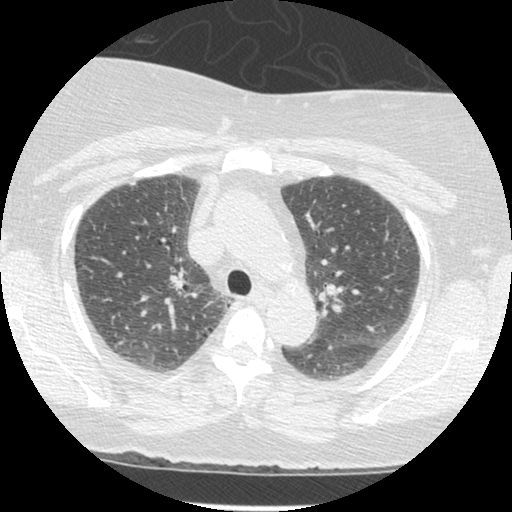
Slice 265/381 of a chest CT, counting up from the lowest; image width 320 mm, slice thickness 1.25 mm. Pulmonary nodule at left=130, top=183, right=135, bottom=185 (box = that reader's outline on this slice), outlined by one of the four readers; longest diameter on this slice 3.4 mm. That reader's ratings, for the whole nodule: texture 5/5 (solid); margin 5/5 (circumscribed); sphericity 3/5 (ovoid); calcification absent; internal structure soft tissue; subtlety 4/5; malignancy likelihood 3/5. Scale key (1–5): texture non-solid→solid, margin indistinct→circumscribed, sphericity linear→round, subtlety extremely subtle→obvious, malignancy likelihood highly unlikely→highly suspicious of cancer. Box edges are in pixels from the top-left corner of the image.
Acquired at 120 kVp and reconstructed with the STANDARD kernel.